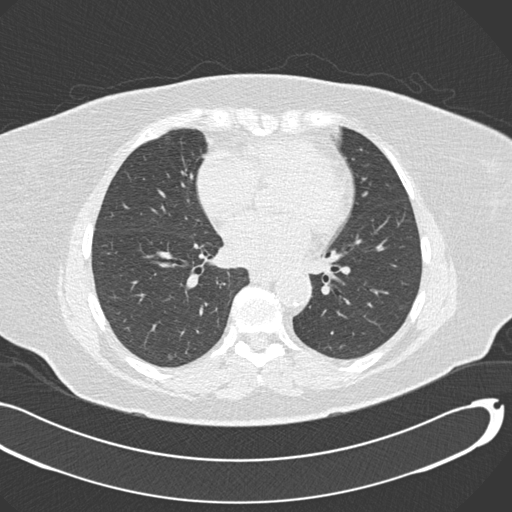
One axial slice (76 of 177, counting up from the lowest) of a chest CT acquired at 120 kVp with the B30f kernel; the image is 380 mm wide and the slice is 2.00 mm thick.
Pulmonary nodule outlined by three of the four readers; box left=168, top=354, right=175, bottom=360 (the union of the readers' outlines on this slice); longest diameter on this slice 4.6 mm on average over the three outlines (3.7–6.4 mm). Ratings, by the readers' most common answer with dissent counted, for the whole nodule: texture 1/5 (non-solid) by two of three readers; the rest gave 4/5 (one); margin split among the readers: 1/5 (indistinct) (one), 2/5 (one), 4/5 (one); most readers (two of three) put sphericity at 4/5, others 3/5 (ovoid) (one); calcification absent, all three readers agreeing; internal structure soft tissue, all three readers agreeing; most readers (two of three) put subtlety at 3/5, others 4/5 (one); malignancy likelihood split among the readers: 1/5 (one), 2/5 (one), 3/5 (one). Scale key (1–5): texture non-solid→solid, margin indistinct→circumscribed, sphericity linear→round, subtlety extremely subtle→obvious, malignancy likelihood highly unlikely→highly suspicious of cancer. Box edges are in pixels from the top-left corner of the image.